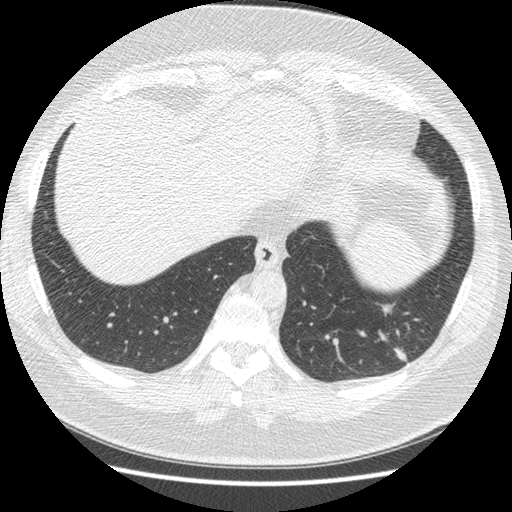
Chest CT, axial plane, 120 kVp, kernel STANDARD. Slice 73/421 from the bottom of the scan; thickness 1.25 mm; image width 360 mm.
Pulmonary nodule, outlined four times (the source holds four more outlines, not used). Box on this slice left=383, top=304, right=407, bottom=361, the union of the readers' outlines on this slice; median longest diameter on this slice 10.7 mm (readers' outlines 10.1–42.2 mm). Ratings, median across the readers with their spread, for the whole nodule: texture 5/5 (solid) at the median of four readers, spread 4/5 to 5/5 (solid); margin 4/5 at the median of four readers, spread 3/5 to 4/5; sphericity 2.5/5 at the median of four readers, spread 2/5 to 4/5; calcification absent, all four readers agreeing; internal structure soft tissue from all four readers; median subtlety 5/5 (readers ranged 4–5); median malignancy likelihood 3.5/5 (readers ranged 2–5). Scale key (1–5): texture non-solid→solid, margin indistinct→circumscribed, sphericity linear→round, subtlety extremely subtle→obvious, malignancy likelihood highly unlikely→highly suspicious of cancer. Box edges are in pixels from the top-left corner of the image.